Axial chest CT slice 96 of 131 (counted from the lowest slice); tube voltage 120 kVp, convolution kernel B31f; slices 3.00 mm thick, image width 369 mm.
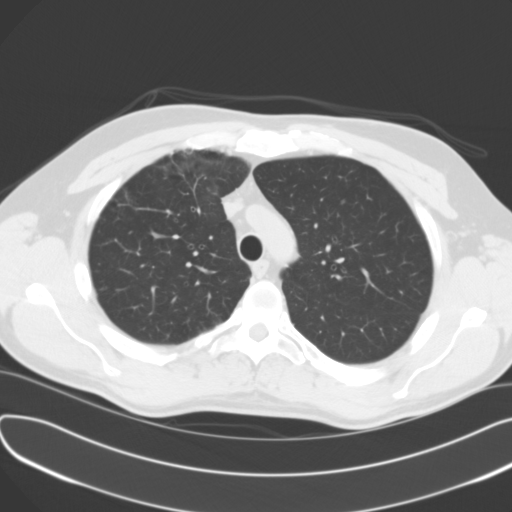
Pulmonary nodule, outlined by all four readers, one of them on this slice. Box on this slice left=156, top=153, right=223, bottom=180, the one reader's outline on this slice; longest diameter on this slice 48.4 mm. Ratings, by the readers' most common answer with dissent counted, for the whole nodule: texture 5/5 (solid) by three of four readers; the rest gave 4/5 (one); margin split among the readers: 1/5 (indistinct) (one), 2/5 (one), 3/5 (one), 4/5 (one); sphericity split among the readers: 2/5 (two), 5/5 (round) (two); calcification absent from all four readers; internal structure soft tissue, all four readers agreeing; subtlety 5/5 by three of four readers; the rest gave 2/5 (one); malignancy likelihood 5/5 by two of four readers; the rest gave 1/5 (one), 4/5 (one). Scale key (1–5): texture non-solid→solid, margin indistinct→circumscribed, sphericity linear→round, subtlety extremely subtle→obvious, malignancy likelihood highly unlikely→highly suspicious of cancer. Box edges are in pixels from the top-left corner of the image.